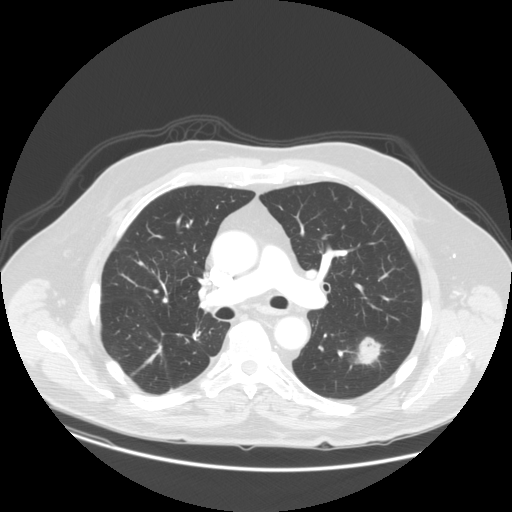
One axial slice (78 of 140, counting up from the lowest) of a chest CT acquired at 120 kVp with the STANDARD kernel; the image is 420 mm wide and the slice is 2.50 mm thick.
Pulmonary nodule outlined by all four readers; box left=346, top=336, right=385, bottom=372 (the union of the readers' outlines on this slice); longest diameter on this slice 25.9–34.1 mm across the four outlines. The readers' ratings, as ranges where they differ, for the whole nodule: texture from 3/5 (part-solid) to 5/5 (solid) across the four readers; margin from 3/5 to 4/5 across the four readers; sphericity from 3/5 (ovoid) to 5/5 (round) across the four readers; calcification absent, all four readers agreeing; internal structure soft tissue, all four readers agreeing; subtlety 5/5 from all four readers; malignancy likelihood 3–5/5 (the readers disagree). Scale key (1–5): texture non-solid→solid, margin indistinct→circumscribed, sphericity linear→round, subtlety extremely subtle→obvious, malignancy likelihood highly unlikely→highly suspicious of cancer. Box edges are in pixels from the top-left corner of the image.